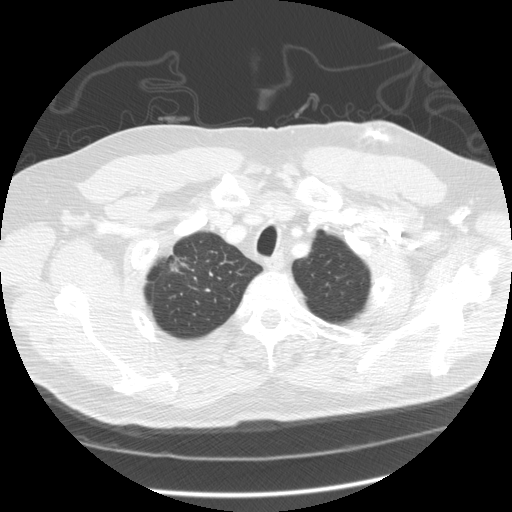
This is axial slice 269 of 305 (slice 1 is the lowest) of a chest CT; the image is 375 mm wide and the slice is 1.25 mm thick. Pulmonary nodule, outlined by three of the four readers, one of them on this slice. Box on this slice left=170, top=257, right=186, bottom=271, the one reader's outline on this slice; longest diameter on this slice 13.0 mm. Ratings across the readers, for the whole nodule: texture from 3/5 (part-solid) to 5/5 (solid) across the three readers; margin from 1/5 (indistinct) to 4/5 across the three readers; sphericity from 2/5 to 3/5 (ovoid) across the three readers; calcification absent from all three readers; internal structure soft tissue from all three readers; subtlety 5/5 from all three readers; malignancy likelihood 5/5 from all three readers. Scale key (1–5): texture non-solid→solid, margin indistinct→circumscribed, sphericity linear→round, subtlety extremely subtle→obvious, malignancy likelihood highly unlikely→highly suspicious of cancer. Box edges are in pixels from the top-left corner of the image.
Scan settings: 120 kVp, STANDARD reconstruction kernel.